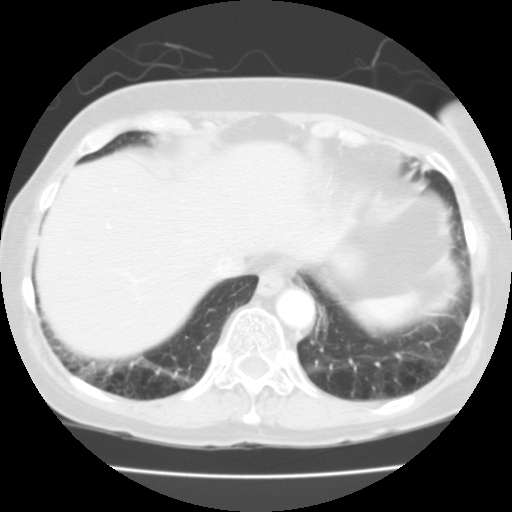
Chest CT, axial plane, 135 kVp, kernel FC01. Slice 31/109 from the bottom of the scan; thickness 3.00 mm; image width 314 mm.
Pulmonary nodule, outlined by all four readers, one of them on this slice. Box on this slice left=455, top=318, right=465, bottom=326, the one reader's outline on this slice; longest diameter on this slice 6.3 mm. Median ratings and the readers' spread, for the whole nodule: texture 5/5 (solid) at the median of four readers, spread 4/5 to 5/5 (solid); margin 4/5 at the median of four readers, spread 3/5 to 5/5 (circumscribed); median sphericity 3.5/5 (readers ranged 3/5 (ovoid) to 5/5 (round)); calcification absent, all four readers agreeing; internal structure soft tissue from all four readers; subtlety 2.5/5 at the median of four readers, spread 2–4; malignancy likelihood 2.5/5 at the median of four readers, spread 2–4. Scale key (1–5): texture non-solid→solid, margin indistinct→circumscribed, sphericity linear→round, subtlety extremely subtle→obvious, malignancy likelihood highly unlikely→highly suspicious of cancer. Box edges are in pixels from the top-left corner of the image.